Chest CT, axial plane, 120 kVp, kernel STANDARD. Slice 171/426 from the bottom of the scan; thickness 1.25 mm; image width 280 mm.
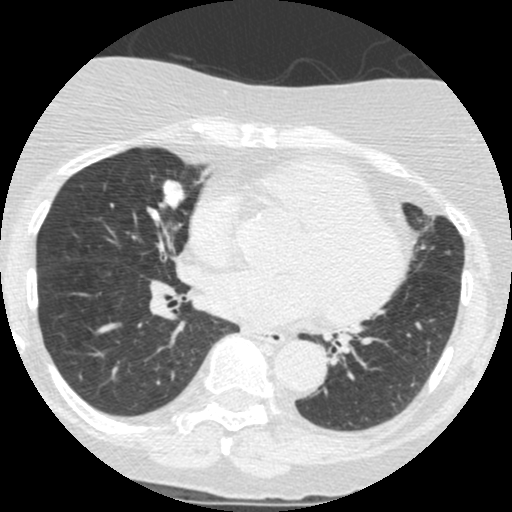
Pulmonary nodule at left=163, top=180, right=185, bottom=209 (box = the union of the readers' outlines on this slice), outlined by all four readers; median longest diameter on this slice 15.7 mm (readers' outlines 14.7–16.5 mm). Ratings, median across the readers with their spread, for the whole nodule: texture 5/5 (solid) at the median of four readers, spread 4/5 to 5/5 (solid); median margin 3.5/5 (readers ranged 2/5 to 5/5 (circumscribed)); median sphericity 4/5 (readers ranged 3/5 (ovoid) to 5/5 (round)); calcification: absent (three), non-central calcification (one); internal structure soft tissue from all four readers; median subtlety 4.5/5 (readers ranged 3–5); malignancy likelihood 3.5/5 at the median of four readers, spread 2–4. Scale key (1–5): texture non-solid→solid, margin indistinct→circumscribed, sphericity linear→round, subtlety extremely subtle→obvious, malignancy likelihood highly unlikely→highly suspicious of cancer. Box edges are in pixels from the top-left corner of the image.